One axial slice (102 of 202, counting up from the lowest) of a chest CT acquired at 120 kVp with the B30f kernel; the image is 290 mm wide and the slice is 2.00 mm thick.
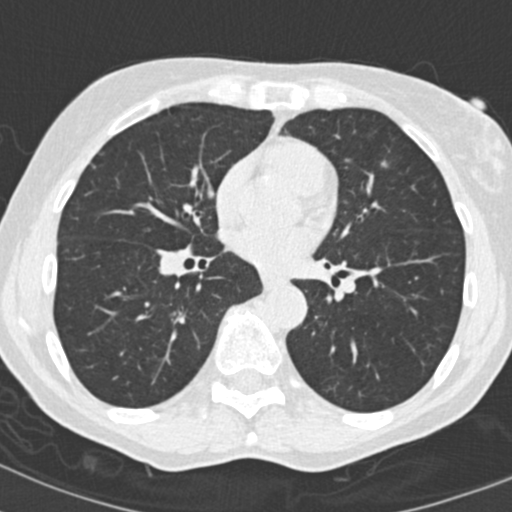
Pulmonary nodule at left=380, top=160, right=388, bottom=167 (box = that reader's outline on this slice), outlined by one of the four readers; longest diameter on this slice 5.2 mm. That reader's ratings, for the whole nodule: texture 5/5 (solid); margin 5/5 (circumscribed); sphericity 4/5; calcification absent; internal structure soft tissue; subtlety 4/5; malignancy likelihood 2/5. Scale key (1–5): texture non-solid→solid, margin indistinct→circumscribed, sphericity linear→round, subtlety extremely subtle→obvious, malignancy likelihood highly unlikely→highly suspicious of cancer. Box edges are in pixels from the top-left corner of the image.